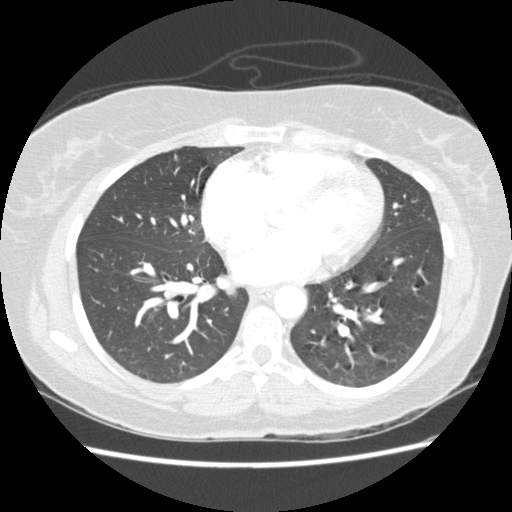
One axial slice (114 of 238, counting up from the lowest) of a chest CT acquired at 120 kVp with the STANDARD kernel; the image is 340 mm wide and the slice is 1.25 mm thick.
Pulmonary nodule, outlined by three of the four readers, two of them on this slice. Box on this slice left=173, top=154, right=178, bottom=161, the union of the readers' outlines on this slice; the two outlines give a longest diameter on this slice between 4.2 and 5.1 mm. The readers' ratings, as ranges where they differ, for the whole nodule: texture 5/5 (solid) from all three readers; margin 5/5 (circumscribed) from all three readers; sphericity from 3/5 (ovoid) to 4/5 across the three readers; calcification absent from all three readers; internal structure soft tissue, all three readers agreeing; subtlety rated between 3 and 4 out of 5 by the three readers; malignancy likelihood 2/5, all three readers agreeing. Scale key (1–5): texture non-solid→solid, margin indistinct→circumscribed, sphericity linear→round, subtlety extremely subtle→obvious, malignancy likelihood highly unlikely→highly suspicious of cancer. Box edges are in pixels from the top-left corner of the image.